One axial slice (103 of 280, counting up from the lowest) of a chest CT acquired at 120 kVp with the D kernel; the image is 341 mm wide and the slice is 1.00 mm thick.
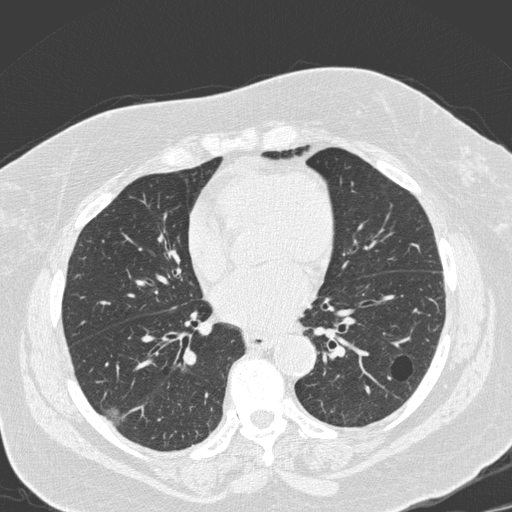
Two pulmonary nodules on this slice, listed from the image's left to its right. (1) Pulmonary nodule at left=101, top=405, right=125, bottom=427 (box = the union of the readers' outlines on this slice), outlined by two of the four readers; median longest diameter on this slice 16.3 mm (readers' outlines 14.1–18.5 mm). Median ratings and the readers' spread, for the whole nodule: texture 1/5 (non-solid), both readers agreeing; margin 2/5, both readers agreeing; median sphericity 4/5 (readers ranged 3/5 (ovoid) to 5/5 (round)); calcification absent from both readers; internal structure soft tissue from both readers; median subtlety 2.5/5 (readers ranged 1–4); median malignancy likelihood 2.5/5 (readers ranged 2–3). (2) Pulmonary nodule, outlined by two of the four readers, one of them on this slice. Box on this slice left=170, top=251, right=175, bottom=253, the one reader's outline on this slice; longest diameter on this slice 3.6 mm. Median ratings and the readers' spread, for the whole nodule: texture 5/5 (solid), both readers agreeing; margin 5/5 (circumscribed), both readers agreeing; median sphericity 4.5/5 (readers ranged 4/5 to 5/5 (round)); calcification absent, both readers agreeing; internal structure soft tissue from both readers; subtlety 3/5 from both readers; median malignancy likelihood 2.5/5 (readers ranged 2–3). Scale key (1–5): texture non-solid→solid, margin indistinct→circumscribed, sphericity linear→round, subtlety extremely subtle→obvious, malignancy likelihood highly unlikely→highly suspicious of cancer. Box edges are in pixels from the top-left corner of the image.